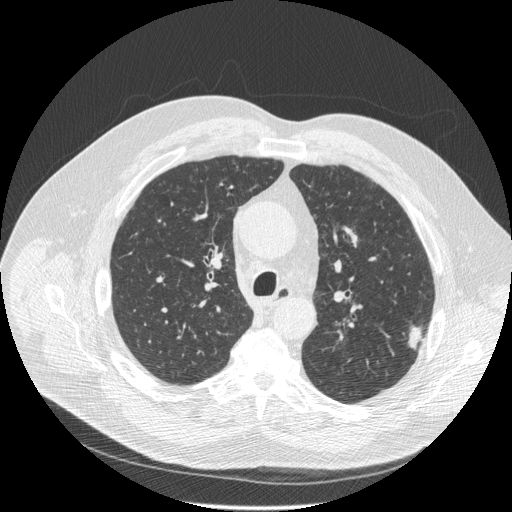
Chest CT, axial plane, 120 kVp, kernel STANDARD. Slice 341/516 from the bottom of the scan; thickness 1.25 mm; image width 420 mm.
Pulmonary nodule outlined by three of the four readers; box left=406, top=324, right=422, bottom=352 (the union of the readers' outlines on this slice); the three outlines give a longest diameter on this slice between 18.5 and 23.1 mm. The readers' ratings, as ranges where they differ, for the whole nodule: texture from 3/5 (part-solid) to 5/5 (solid) across the three readers; margin from 3/5 to 4/5 across the three readers; sphericity 2/5 from all three readers; calcification absent from all three readers; internal structure soft tissue from all three readers; subtlety 5/5 from all three readers; malignancy likelihood 4/5, all three readers agreeing. Scale key (1–5): texture non-solid→solid, margin indistinct→circumscribed, sphericity linear→round, subtlety extremely subtle→obvious, malignancy likelihood highly unlikely→highly suspicious of cancer. Box edges are in pixels from the top-left corner of the image.